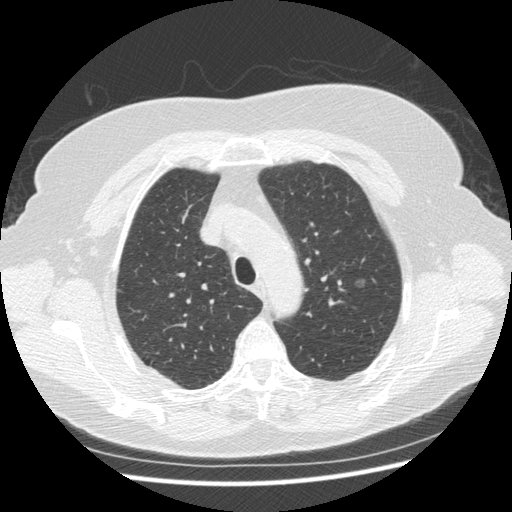
Axial chest CT slice 328 of 413 (counted from the lowest slice); 1.25 mm thick, image width 360 mm. Pulmonary nodule at left=355, top=279, right=366, bottom=288 (box = the union of the readers' outlines on this slice), outlined by two of the four readers; median longest diameter on this slice 8.0 mm (readers' outlines 7.6–8.5 mm). Median ratings and the readers' spread, for the whole nodule: texture 1/5 (non-solid) from both readers; margin 2/5 at the median of two readers, spread 1/5 (indistinct) to 3/5; median sphericity 4.5/5 (readers ranged 4/5 to 5/5 (round)); calcification absent from both readers; internal structure soft tissue, both readers agreeing; median subtlety 2.5/5 (readers ranged 1–4); malignancy likelihood 3.5/5 at the median of two readers, spread 3–4. Scale key (1–5): texture non-solid→solid, margin indistinct→circumscribed, sphericity linear→round, subtlety extremely subtle→obvious, malignancy likelihood highly unlikely→highly suspicious of cancer. Box edges are in pixels from the top-left corner of the image.
Scan settings: 120 kVp, STANDARD reconstruction kernel.